One axial slice (175 of 484, counting up from the lowest) of a chest CT acquired at 120 kVp with the STANDARD kernel; the image is 300 mm wide and the slice is 1.25 mm thick.
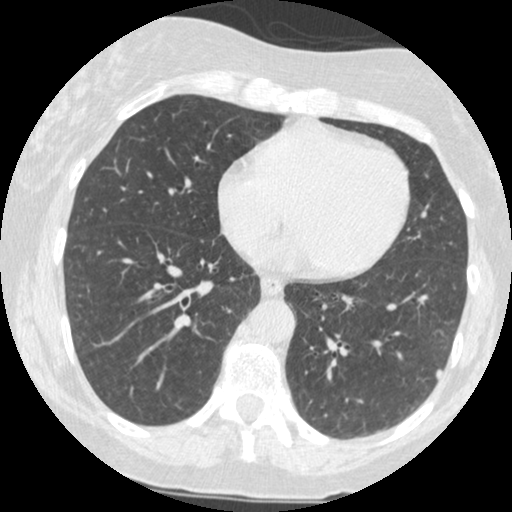
Pulmonary nodule outlined by three of the four readers; box left=436, top=369, right=442, bottom=380 (the union of the readers' outlines on this slice); median longest diameter on this slice 6.9 mm (readers' outlines 5.9–6.9 mm). Median ratings and the readers' spread, for the whole nodule: texture 5/5 (solid) from all three readers; margin 5/5 (circumscribed) at the median of three readers, spread 4/5 to 5/5 (circumscribed); median sphericity 4/5 (readers ranged 3/5 (ovoid) to 4/5); calcification absent, all three readers agreeing; internal structure soft tissue, all three readers agreeing; median subtlety 4/5 (readers ranged 3–4); malignancy likelihood 3/5 at the median of three readers, spread 1–3. Scale key (1–5): texture non-solid→solid, margin indistinct→circumscribed, sphericity linear→round, subtlety extremely subtle→obvious, malignancy likelihood highly unlikely→highly suspicious of cancer. Box edges are in pixels from the top-left corner of the image.